Axial slice 71 of 107 of a chest CT (slice 1 is the lowest), reconstructed with the B31s kernel at 130 kVp; 3.00 mm slice thickness and 380 mm image width.
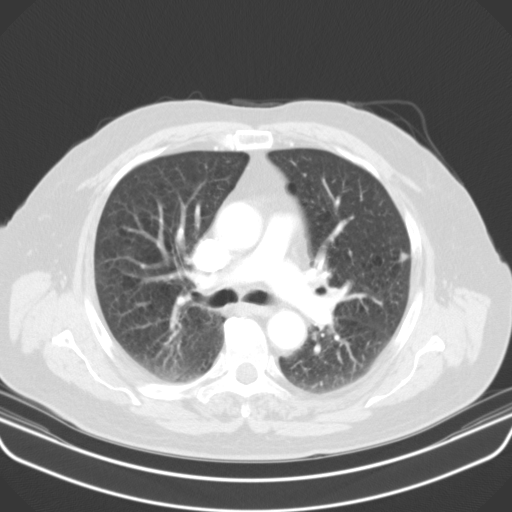
Pulmonary nodule, outlined by all four readers. Box on this slice left=399, top=252, right=410, bottom=263, the union of the readers' outlines on this slice; median longest diameter on this slice 8.5 mm (readers' outlines 7.7–8.7 mm). Ratings, median across the readers with their spread, for the whole nodule: median texture 5/5 (solid) (readers ranged 4/5 to 5/5 (solid)); margin 4.5/5 at the median of four readers, spread 2/5 to 5/5 (circumscribed); sphericity 3.5/5 at the median of four readers, spread 3/5 (ovoid) to 5/5 (round); calcification absent, all four readers agreeing; internal structure soft tissue, all four readers agreeing; subtlety 4.5/5 at the median of four readers, spread 3–5; median malignancy likelihood 3/5 (readers ranged 2–4). Scale key (1–5): texture non-solid→solid, margin indistinct→circumscribed, sphericity linear→round, subtlety extremely subtle→obvious, malignancy likelihood highly unlikely→highly suspicious of cancer. Box edges are in pixels from the top-left corner of the image.